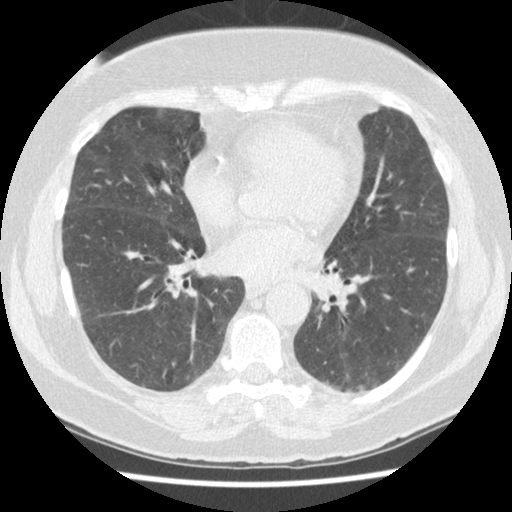
Chest CT, axial plane, 120 kVp, kernel STANDARD. Slice 158/401 from the bottom of the scan; thickness 1.25 mm; image width 320 mm.
None of the four readers outlined a nodule of 3 mm or more on this slice.